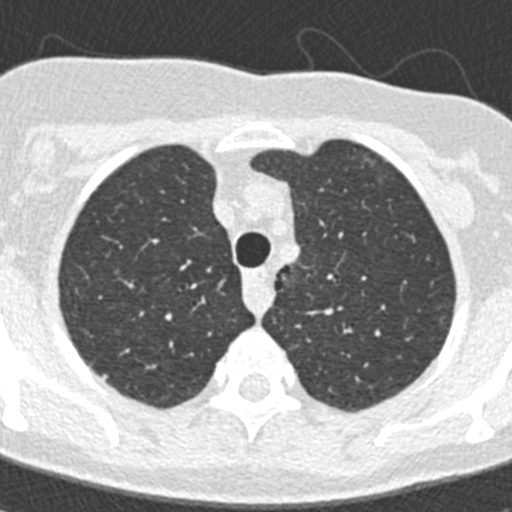
This is axial slice 316 of 376 (slice 1 is the lowest) of a chest CT; the image is 236 mm wide and the slice is 0.75 mm thick. Two pulmonary nodules are outlined on this slice; from the image's left to its right: (1) Pulmonary nodule, outlined by one of the four readers. Box on this slice left=89, top=362, right=94, bottom=367, that reader's outline on this slice; longest diameter on this slice 3.3 mm. That reader's ratings, for the whole nodule: texture 5/5 (solid); margin 3/5; sphericity 3/5 (ovoid); calcification absent; internal structure soft tissue; subtlety 5/5; malignancy likelihood 3/5. (2) Pulmonary nodule, outlined by one of the four readers. Box on this slice left=102, top=374, right=109, bottom=380, that reader's outline on this slice; longest diameter on this slice 3.3 mm. That reader's ratings, for the whole nodule: texture 5/5 (solid); margin 4/5; sphericity 3/5 (ovoid); calcification absent; internal structure soft tissue; subtlety 5/5; malignancy likelihood 3/5. Scale key (1–5): texture non-solid→solid, margin indistinct→circumscribed, sphericity linear→round, subtlety extremely subtle→obvious, malignancy likelihood highly unlikely→highly suspicious of cancer. Box edges are in pixels from the top-left corner of the image.
Scan settings: 120 kVp, B30f reconstruction kernel.